Chest CT, axial plane, 120 kVp, kernel STANDARD. Slice 452/513 from the bottom of the scan; thickness 1.25 mm; image width 380 mm.
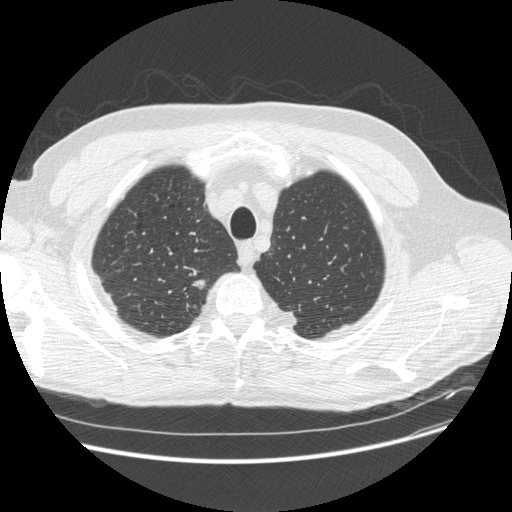
Pulmonary nodule, outlined by all four readers. Box on this slice left=191, top=279, right=207, bottom=290, the union of the readers' outlines on this slice; the four outlines give a longest diameter on this slice between 9.6 and 11.6 mm. The readers' ratings, as ranges where they differ, for the whole nodule: texture from 4/5 to 5/5 (solid) across the four readers; margin from 2/5 to 5/5 (circumscribed) across the four readers; sphericity from 2/5 to 5/5 (round) across the four readers; calcification absent, all four readers agreeing; internal structure soft tissue from all four readers; subtlety from 3/5 to 5/5 across the four readers; malignancy likelihood 4–5/5 (the readers disagree). Scale key (1–5): texture non-solid→solid, margin indistinct→circumscribed, sphericity linear→round, subtlety extremely subtle→obvious, malignancy likelihood highly unlikely→highly suspicious of cancer. Box edges are in pixels from the top-left corner of the image.